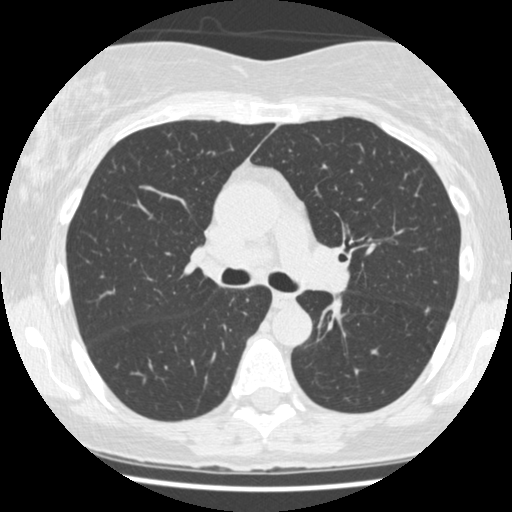
Axial chest CT slice 286 of 477 (counted from the lowest slice); tube voltage 120 kVp, convolution kernel STANDARD; slices 1.25 mm thick, image width 320 mm.
Pulmonary nodule at left=423, top=307, right=430, bottom=315 (box = the union of the readers' outlines on this slice), outlined by three of the four readers; median longest diameter on this slice 5.4 mm (readers' outlines 4.6–5.9 mm). Median ratings and the readers' spread, for the whole nodule: texture 5/5 (solid), all three readers agreeing; margin 5/5 (circumscribed), all three readers agreeing; median sphericity 4/5 (readers ranged 4/5 to 5/5 (round)); calcification absent, all three readers agreeing; internal structure soft tissue, all three readers agreeing; subtlety 5/5 at the median of three readers, spread 3–5; malignancy likelihood 2/5 at the median of three readers, spread 1–3. Scale key (1–5): texture non-solid→solid, margin indistinct→circumscribed, sphericity linear→round, subtlety extremely subtle→obvious, malignancy likelihood highly unlikely→highly suspicious of cancer. Box edges are in pixels from the top-left corner of the image.